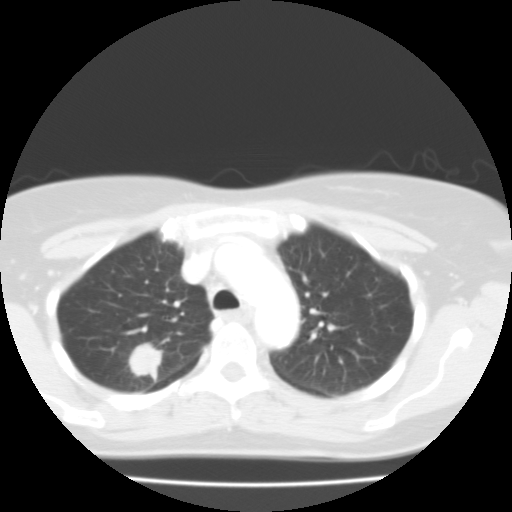
This is axial slice 72 of 99 (slice 1 is the lowest) of a chest CT; the image is 300 mm wide and the slice is 3.00 mm thick. Pulmonary nodule, outlined by all four readers. Box on this slice left=128, top=342, right=164, bottom=383, the union of the readers' outlines on this slice; median longest diameter on this slice 23.4 mm (readers' outlines 22.3–25.4 mm). Median ratings and the readers' spread, for the whole nodule: texture 5/5 (solid) from all four readers; median margin 4/5 (readers ranged 4/5 to 5/5 (circumscribed)); median sphericity 4.5/5 (readers ranged 4/5 to 5/5 (round)); calcification absent, all four readers agreeing; internal structure soft tissue, all four readers agreeing; subtlety 5/5 at the median of four readers, spread 3–5; median malignancy likelihood 4/5 (readers ranged 2–5). Scale key (1–5): texture non-solid→solid, margin indistinct→circumscribed, sphericity linear→round, subtlety extremely subtle→obvious, malignancy likelihood highly unlikely→highly suspicious of cancer. Box edges are in pixels from the top-left corner of the image.
Tube voltage 135 kVp; convolution kernel FC01.